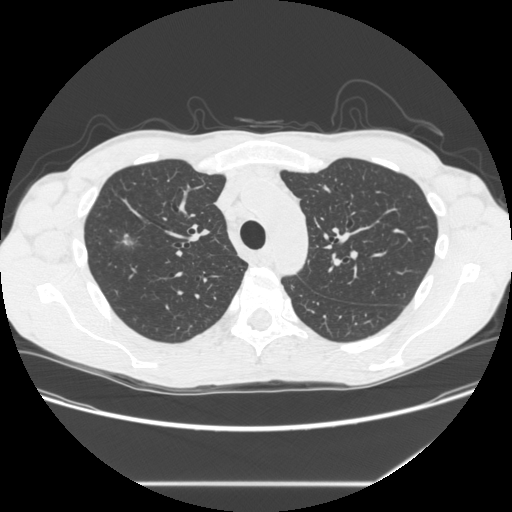
Axial chest CT slice 218 of 301 (counted from the lowest slice); tube voltage 120 kVp, convolution kernel STANDARD; slices 1.25 mm thick, image width 385 mm.
Pulmonary nodule outlined by all four readers, three of them on this slice; box left=122, top=236, right=138, bottom=246 (the union of the readers' outlines on this slice); the three outlines give a longest diameter on this slice between 5.0 and 12.1 mm. Ratings across the readers, for the whole nodule: texture from 3/5 (part-solid) to 5/5 (solid) across the four readers; margin from 1/5 (indistinct) to 4/5 across the four readers; sphericity from 2/5 to 4/5 across the four readers; calcification absent, all four readers agreeing; internal structure split among the readers: soft tissue (two), air (two); subtlety 5/5, all four readers agreeing; malignancy likelihood rated between 4 and 5 out of 5 by the four readers. Scale key (1–5): texture non-solid→solid, margin indistinct→circumscribed, sphericity linear→round, subtlety extremely subtle→obvious, malignancy likelihood highly unlikely→highly suspicious of cancer. Box edges are in pixels from the top-left corner of the image.